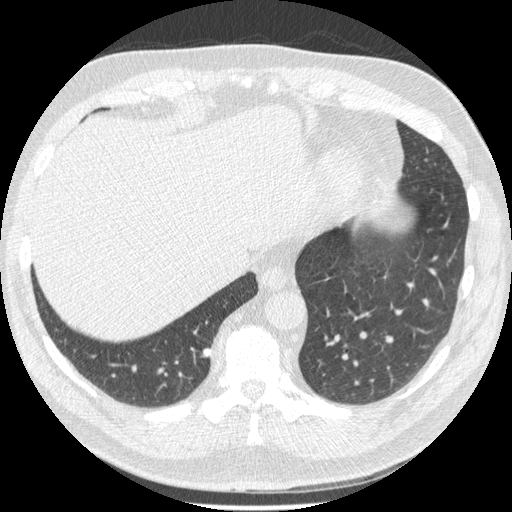
This is axial slice 161 of 557 (slice 1 is the lowest) of a chest CT; the image is 360 mm wide and the slice is 1.25 mm thick. Pulmonary nodule outlined by all four readers; box left=203, top=348, right=211, bottom=357 (the union of the readers' outlines on this slice); median longest diameter on this slice 6.5 mm (readers' outlines 5.7–7.0 mm). Median ratings and the readers' spread, for the whole nodule: texture 5/5 (solid), all four readers agreeing; margin 5/5 (circumscribed) at the median of four readers, spread 2/5 to 5/5 (circumscribed); median sphericity 4.5/5 (readers ranged 4/5 to 5/5 (round)); calcification: solid calcification (two), absent (one), central calcification (one); internal structure soft tissue from all four readers; subtlety 4.5/5 at the median of four readers, spread 3–5; malignancy likelihood 1/5 at the median of four readers, spread 1–4. Scale key (1–5): texture non-solid→solid, margin indistinct→circumscribed, sphericity linear→round, subtlety extremely subtle→obvious, malignancy likelihood highly unlikely→highly suspicious of cancer. Box edges are in pixels from the top-left corner of the image.
Acquired at 120 kVp and reconstructed with the STANDARD kernel.